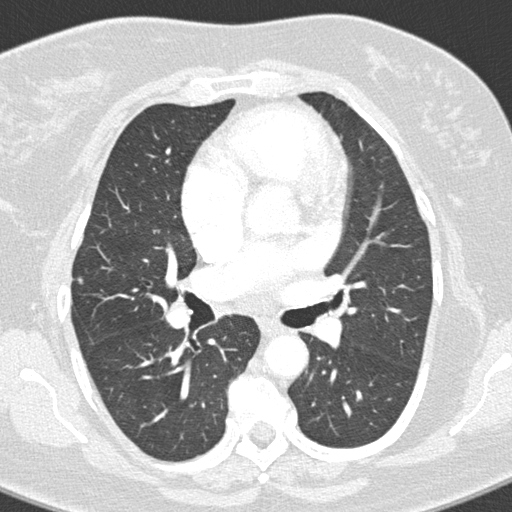
Axial chest CT slice 172 of 298 (counted from the lowest slice); tube voltage 120 kVp, convolution kernel B45f; slices 1.00 mm thick, image width 280 mm.
Pulmonary nodule at left=73, top=276, right=84, bottom=285 (box = the union of the readers' outlines on this slice), outlined by three of the four readers; median longest diameter on this slice 5.2 mm (readers' outlines 4.3–7.1 mm). Ratings, median across the readers with their spread, for the whole nodule: texture 5/5 (solid) at the median of three readers, spread 4/5 to 5/5 (solid); median margin 3/5 (readers ranged 3/5 to 4/5); median sphericity 4/5 (readers ranged 3/5 (ovoid) to 4/5); calcification absent from all three readers; internal structure soft tissue, all three readers agreeing; median subtlety 3/5 (readers ranged 3–4); malignancy likelihood 2/5 at the median of three readers, spread 2–3. Scale key (1–5): texture non-solid→solid, margin indistinct→circumscribed, sphericity linear→round, subtlety extremely subtle→obvious, malignancy likelihood highly unlikely→highly suspicious of cancer. Box edges are in pixels from the top-left corner of the image.